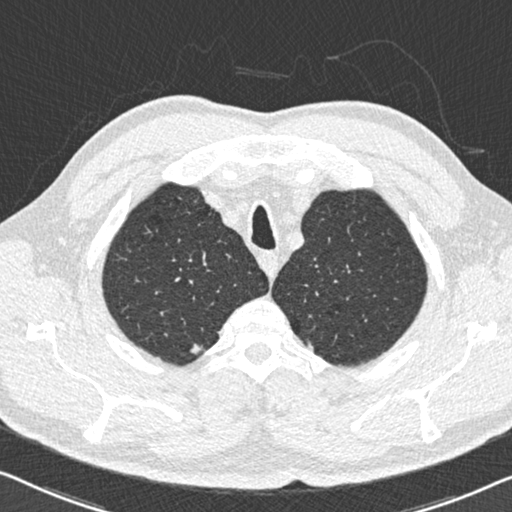
Axial slice 496 of 558 of a chest CT (slice 1 is the lowest), reconstructed with the B30f kernel at 120 kVp; 0.75 mm slice thickness and 332 mm image width.
Pulmonary nodule outlined by all four readers; box left=190, top=344, right=204, bottom=355 (the union of the readers' outlines on this slice); longest diameter on this slice 6.4–9.3 mm across the four outlines. Ratings across the readers, for the whole nodule: texture from 4/5 to 5/5 (solid) across the four readers; margin from 4/5 to 5/5 (circumscribed) across the four readers; sphericity from 2/5 to 5/5 (round) across the four readers; calcification absent from all four readers; internal structure soft tissue from all four readers; subtlety rated between 3 and 5 out of 5 by the four readers; malignancy likelihood rated between 2 and 3 out of 5 by the four readers. Scale key (1–5): texture non-solid→solid, margin indistinct→circumscribed, sphericity linear→round, subtlety extremely subtle→obvious, malignancy likelihood highly unlikely→highly suspicious of cancer. Box edges are in pixels from the top-left corner of the image.